One axial slice (148 of 261, counting up from the lowest) of a chest CT acquired at 120 kVp with the STANDARD kernel; the image is 350 mm wide and the slice is 1.25 mm thick.
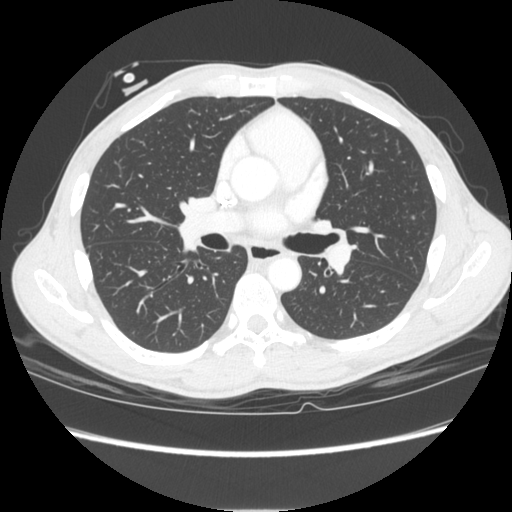
Pulmonary nodule, outlined by all four readers. Box on this slice left=410, top=215, right=415, bottom=220, the union of the readers' outlines on this slice; the four outlines give a longest diameter on this slice between 2.5 and 4.8 mm. The readers' ratings, as ranges where they differ, for the whole nodule: texture 5/5 (solid) from all four readers; margin 5/5 (circumscribed) from all four readers; sphericity from 3/5 (ovoid) to 5/5 (round) across the four readers; calcification absent, all four readers agreeing; internal structure soft tissue from all four readers; subtlety rated between 3 and 4 out of 5 by the four readers; malignancy likelihood 2–4/5 (the readers disagree). Scale key (1–5): texture non-solid→solid, margin indistinct→circumscribed, sphericity linear→round, subtlety extremely subtle→obvious, malignancy likelihood highly unlikely→highly suspicious of cancer. Box edges are in pixels from the top-left corner of the image.